Chest CT, axial plane, 120 kVp, kernel B. Slice 201/280 from the bottom of the scan; thickness 2.00 mm; image width 346 mm.
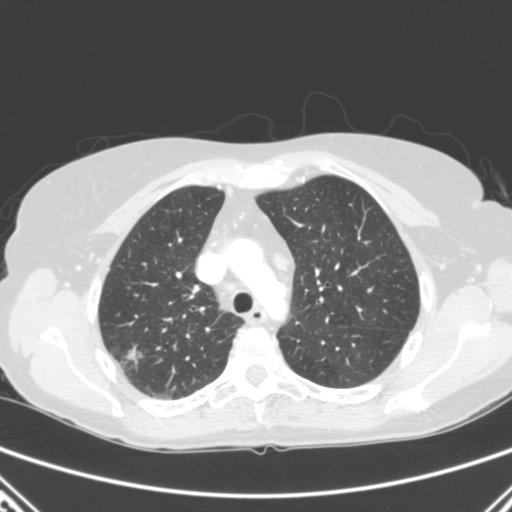
Pulmonary nodule outlined three times (the source holds two more outlines, not used); box left=120, top=347, right=144, bottom=369 (the union of the readers' outlines on this slice); median longest diameter on this slice 13.6 mm (readers' outlines 12.1–16.9 mm). Median ratings and the readers' spread, for the whole nodule: texture 5/5 (solid) at the median of three readers, spread 4/5 to 5/5 (solid); median margin 3/5 (readers ranged 3/5 to 4/5); sphericity 3/5 (ovoid) at the median of three readers, spread 2/5 to 5/5 (round); calcification absent from all three readers; internal structure soft tissue, all three readers agreeing; subtlety 5/5, all three readers agreeing; malignancy likelihood 5/5 at the median of three readers, spread 4–5. Scale key (1–5): texture non-solid→solid, margin indistinct→circumscribed, sphericity linear→round, subtlety extremely subtle→obvious, malignancy likelihood highly unlikely→highly suspicious of cancer. Box edges are in pixels from the top-left corner of the image.